One axial slice (111 of 127, counting up from the lowest) of a chest CT acquired at 120 kVp with the B31f kernel; the image is 275 mm wide and the slice is 3.00 mm thick.
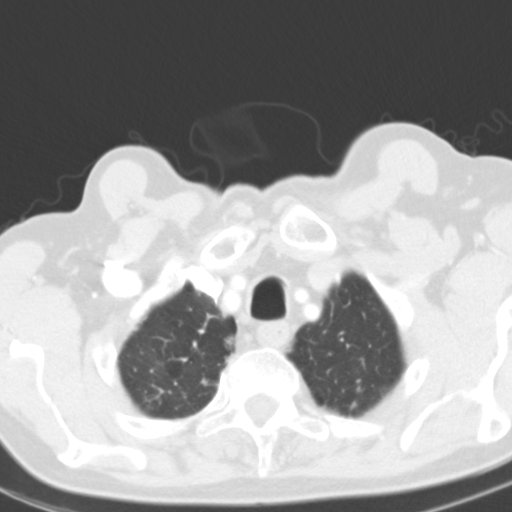
Pulmonary nodule, outlined by one of the four readers. Box on this slice left=224, top=334, right=236, bottom=350, that reader's outline on this slice; longest diameter on this slice 9.4 mm. That reader's ratings, for the whole nodule: texture 2/5; margin 1/5 (indistinct); sphericity 3/5 (ovoid); calcification absent; internal structure soft tissue; subtlety 4/5; malignancy likelihood 4/5. Scale key (1–5): texture non-solid→solid, margin indistinct→circumscribed, sphericity linear→round, subtlety extremely subtle→obvious, malignancy likelihood highly unlikely→highly suspicious of cancer. Box edges are in pixels from the top-left corner of the image.